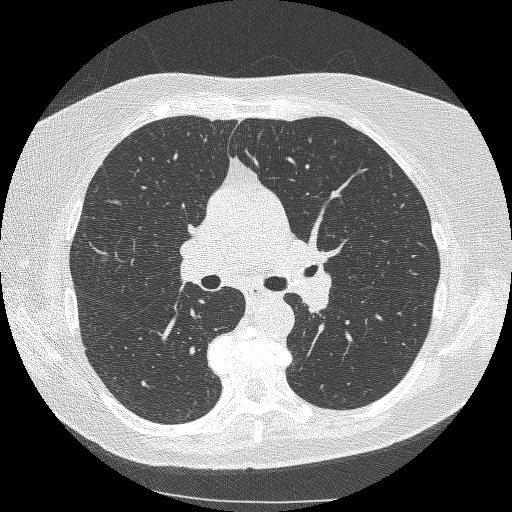
Chest CT, axial plane, 120 kVp, kernel BONE. Slice 168/253 from the bottom of the scan; thickness 1.25 mm; image width 320 mm.
The readers outlined no nodule of 3 mm or more on this slice.